Axial chest CT slice 256 of 513 (counted from the lowest slice); tube voltage 120 kVp, convolution kernel STANDARD; slices 1.25 mm thick, image width 360 mm.
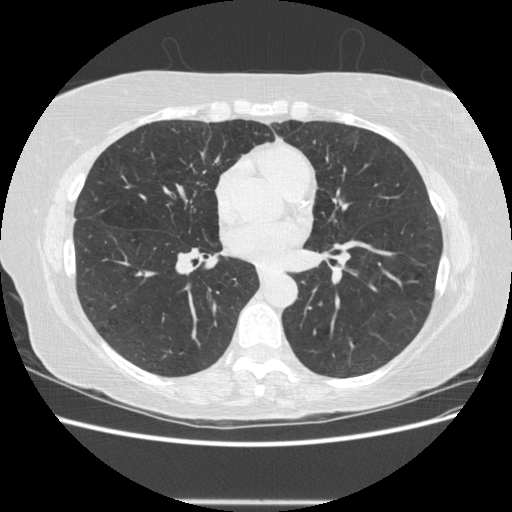
None of the four readers outlined a nodule of 3 mm or more on this slice.